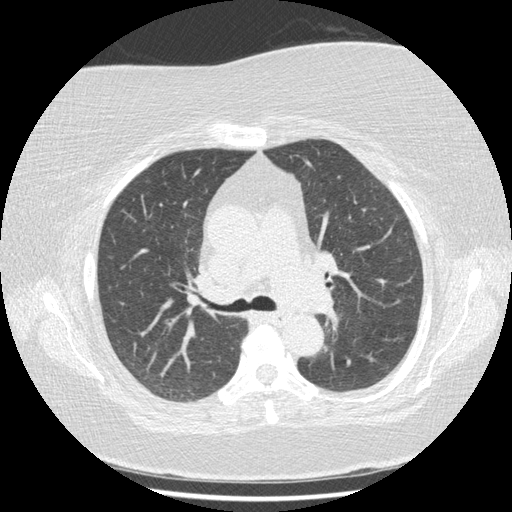
Chest CT, axial plane, 120 kVp, kernel STANDARD. Slice 280/417 from the bottom of the scan; thickness 1.25 mm; image width 360 mm.
Pulmonary nodule outlined by three of the four readers, two of them on this slice; box left=397, top=258, right=402, bottom=262 (the union of the readers' outlines on this slice); longest diameter on this slice 3.8 mm on average over the two outlines (3.5–4.1 mm). The readers' prevailing ratings and who disagreed, for the whole nodule: texture 5/5 (solid) by two of three readers; the rest gave 4/5 (one); most readers (two of three) put margin at 4/5, others 5/5 (circumscribed) (one); sphericity 4/5 by two of three readers; the rest gave 5/5 (round) (one); calcification absent from all three readers; internal structure soft tissue from all three readers; most readers (two of three) put subtlety at 4/5, others 5/5 (one); most readers (two of three) put malignancy likelihood at 3/5, others 2/5 (one). Scale key (1–5): texture non-solid→solid, margin indistinct→circumscribed, sphericity linear→round, subtlety extremely subtle→obvious, malignancy likelihood highly unlikely→highly suspicious of cancer. Box edges are in pixels from the top-left corner of the image.